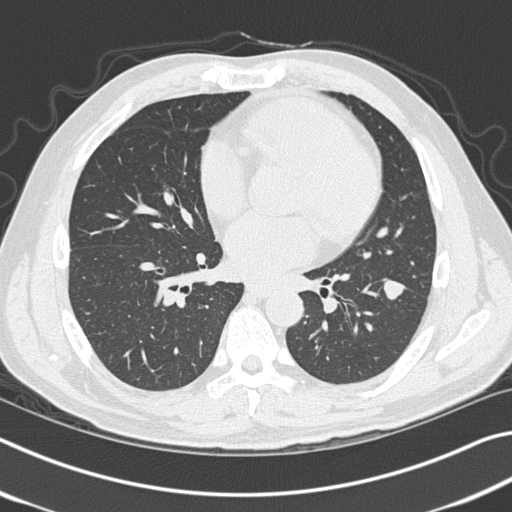
One axial slice (169 of 327, counting up from the lowest) of a chest CT acquired at 120 kVp with the B45f kernel; the image is 340 mm wide and the slice is 1.00 mm thick.
Pulmonary nodule, outlined by all four readers. Box on this slice left=382, top=279, right=407, bottom=301, the union of the readers' outlines on this slice; longest diameter on this slice 15.8–16.4 mm across the four outlines. Ratings across the readers, for the whole nodule: texture 5/5 (solid) from all four readers; margin from 4/5 to 5/5 (circumscribed) across the four readers; sphericity from 3/5 (ovoid) to 5/5 (round) across the four readers; calcification absent from all four readers; internal structure soft tissue from all four readers; subtlety rated between 4 and 5 out of 5 by the four readers; malignancy likelihood from 3/5 to 5/5 across the four readers. Scale key (1–5): texture non-solid→solid, margin indistinct→circumscribed, sphericity linear→round, subtlety extremely subtle→obvious, malignancy likelihood highly unlikely→highly suspicious of cancer. Box edges are in pixels from the top-left corner of the image.